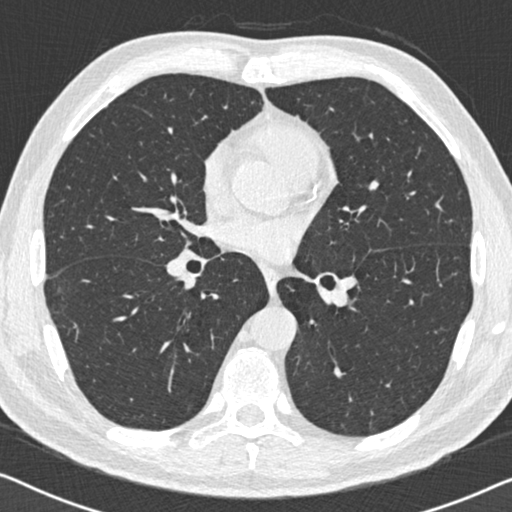
This is axial slice 312 of 558 (slice 1 is the lowest) of a chest CT; the image is 332 mm wide and the slice is 0.75 mm thick. Pulmonary nodule at left=58, top=287, right=61, bottom=292 (box = the one reader's outline on this slice), outlined by all four readers, one of them on this slice; longest diameter on this slice 3.5 mm. Median ratings and the readers' spread, for the whole nodule: median texture 4.5/5 (readers ranged 3/5 (part-solid) to 5/5 (solid)); margin 3/5 at the median of four readers, spread 1/5 (indistinct) to 4/5; median sphericity 3/5 (ovoid) (readers ranged 2/5 to 4/5); calcification absent, all four readers agreeing; internal structure soft tissue from all four readers; median subtlety 5/5 (readers ranged 4–5); median malignancy likelihood 4/5 (readers ranged 4–5). Scale key (1–5): texture non-solid→solid, margin indistinct→circumscribed, sphericity linear→round, subtlety extremely subtle→obvious, malignancy likelihood highly unlikely→highly suspicious of cancer. Box edges are in pixels from the top-left corner of the image.
Scan settings: 120 kVp, B30f reconstruction kernel.